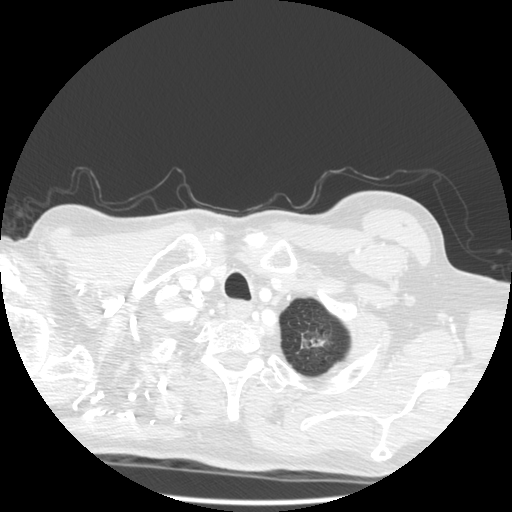
Chest CT, axial plane, 140 kVp, kernel STANDARD. Slice 481/501 from the bottom of the scan; thickness 1.25 mm; image width 360 mm.
Pulmonary nodule, outlined by three of the four readers, two of them on this slice. Box on this slice left=303, top=339, right=325, bottom=346, the union of the readers' outlines on this slice; longest diameter on this slice 9.9–12.8 mm across the two outlines. The readers' ratings, as ranges where they differ, for the whole nodule: texture from 4/5 to 5/5 (solid) across the three readers; margin from 1/5 (indistinct) to 5/5 (circumscribed) across the three readers; sphericity from 2/5 to 5/5 (round) across the three readers; calcification absent, all three readers agreeing; internal structure soft tissue from all three readers; subtlety 5/5, all three readers agreeing; malignancy likelihood from 4/5 to 5/5 across the three readers. Scale key (1–5): texture non-solid→solid, margin indistinct→circumscribed, sphericity linear→round, subtlety extremely subtle→obvious, malignancy likelihood highly unlikely→highly suspicious of cancer. Box edges are in pixels from the top-left corner of the image.